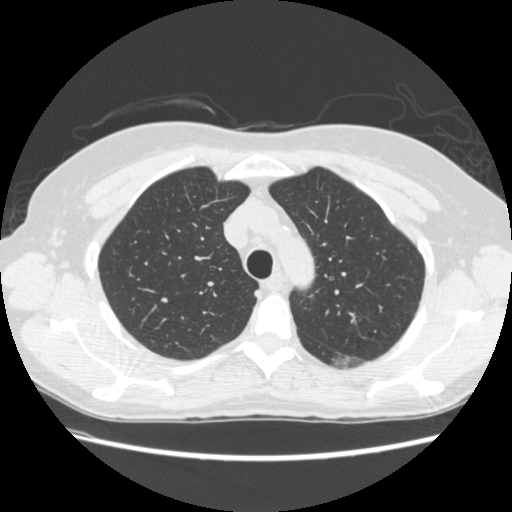
Axial slice 193 of 261 of a chest CT (slice 1 is the lowest), reconstructed with the STANDARD kernel at 120 kVp; 1.25 mm slice thickness and 349 mm image width.
Pulmonary nodule outlined by two of the four readers; box left=332, top=353, right=365, bottom=370 (the union of the readers' outlines on this slice); median longest diameter on this slice 21.6 mm (readers' outlines 21.2–22.0 mm). Ratings, median across the readers with their spread, for the whole nodule: texture 1.5/5 at the median of two readers, spread 1/5 (non-solid) to 2/5; margin 1.5/5 at the median of two readers, spread 1/5 (indistinct) to 2/5; sphericity 4/5 at the median of two readers, spread 3/5 (ovoid) to 5/5 (round); calcification absent from both readers; internal structure soft tissue, both readers agreeing; subtlety 1.5/5 at the median of two readers, spread 1–2; malignancy likelihood 4.5/5 at the median of two readers, spread 4–5. Scale key (1–5): texture non-solid→solid, margin indistinct→circumscribed, sphericity linear→round, subtlety extremely subtle→obvious, malignancy likelihood highly unlikely→highly suspicious of cancer. Box edges are in pixels from the top-left corner of the image.